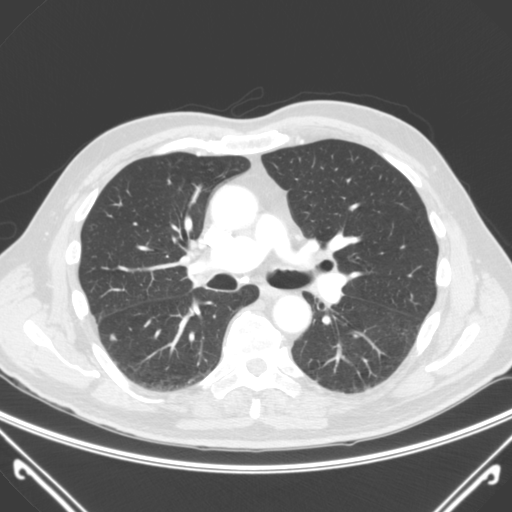
Axial chest CT slice 149 of 285 (counted from the lowest slice); 2.00 mm thick, image width 383 mm. Pulmonary nodule outlined by all four readers; box left=109, top=334, right=117, bottom=342 (the union of the readers' outlines on this slice); longest diameter on this slice 6.2 mm on average over the four outlines (5.3–7.5 mm). Ratings, by the readers' most common answer with dissent counted, for the whole nodule: texture 5/5 (solid) by three of four readers; the rest gave 4/5 (one); margin 5/5 (circumscribed) by three of four readers; the rest gave 4/5 (one); sphericity 5/5 (round) by two of four readers; the rest gave 2/5 (one), 4/5 (one); calcification absent from all four readers; internal structure soft tissue from all four readers; subtlety split among the readers: 2/5 (one), 3/5 (one), 4/5 (one), 5/5 (one); malignancy likelihood split among the readers: 2/5 (two), 4/5 (two). Scale key (1–5): texture non-solid→solid, margin indistinct→circumscribed, sphericity linear→round, subtlety extremely subtle→obvious, malignancy likelihood highly unlikely→highly suspicious of cancer. Box edges are in pixels from the top-left corner of the image.
Tube voltage 120 kVp; convolution kernel B.